Chest CT, axial plane, 120 kVp, kernel BONE. Slice 196/245 from the bottom of the scan; thickness 1.25 mm; image width 340 mm.
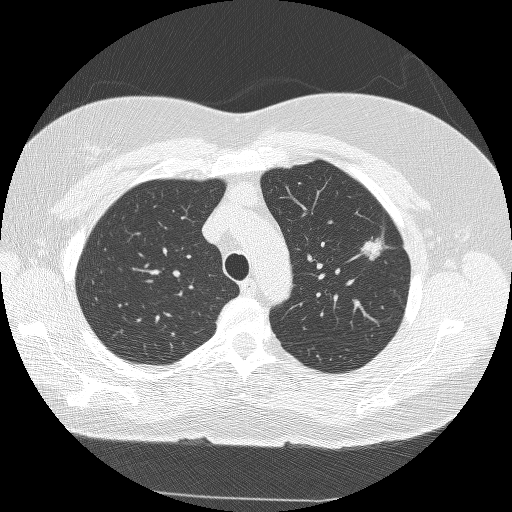
Pulmonary nodule outlined by all four readers; box left=360, top=234, right=390, bottom=261 (the union of the readers' outlines on this slice); longest diameter on this slice 15.7–19.3 mm across the four outlines. Ratings across the readers, for the whole nodule: texture from 4/5 to 5/5 (solid) across the four readers; margin from 3/5 to 4/5 across the four readers; sphericity from 3/5 (ovoid) to 5/5 (round) across the four readers; calcification absent, all four readers agreeing; internal structure soft tissue, all four readers agreeing; subtlety 5/5 from all four readers; malignancy likelihood 5/5 from all four readers. Scale key (1–5): texture non-solid→solid, margin indistinct→circumscribed, sphericity linear→round, subtlety extremely subtle→obvious, malignancy likelihood highly unlikely→highly suspicious of cancer. Box edges are in pixels from the top-left corner of the image.